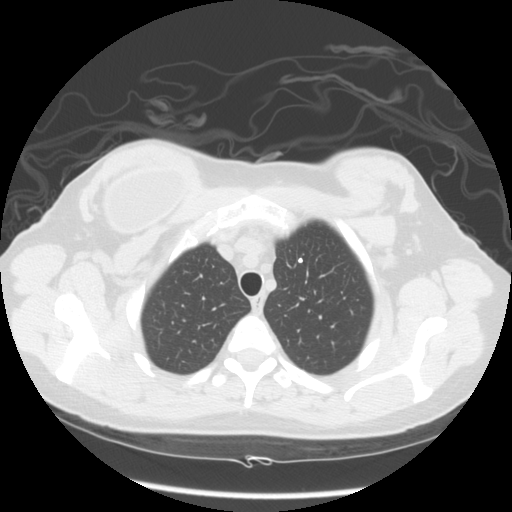
Chest CT, axial plane, 120 kVp, kernel STANDARD. Slice 114/133 from the bottom of the scan; thickness 2.50 mm; image width 360 mm.
Pulmonary nodule at left=297, top=257, right=304, bottom=264 (box = the union of the readers' outlines on this slice), outlined by three of the four readers; longest diameter on this slice 4.3 mm on average over the three outlines (3.8–5.0 mm). The readers' prevailing ratings and who disagreed, for the whole nodule: texture 5/5 (solid) from all three readers; margin 5/5 (circumscribed) by two of three readers; the rest gave 4/5 (one); sphericity 4/5 by two of three readers; the rest gave 5/5 (round) (one); calcification solid calcification by two of three readers, absent (one); internal structure soft tissue, all three readers agreeing; subtlety 5/5, all three readers agreeing; malignancy likelihood 1/5 from all three readers. Scale key (1–5): texture non-solid→solid, margin indistinct→circumscribed, sphericity linear→round, subtlety extremely subtle→obvious, malignancy likelihood highly unlikely→highly suspicious of cancer. Box edges are in pixels from the top-left corner of the image.